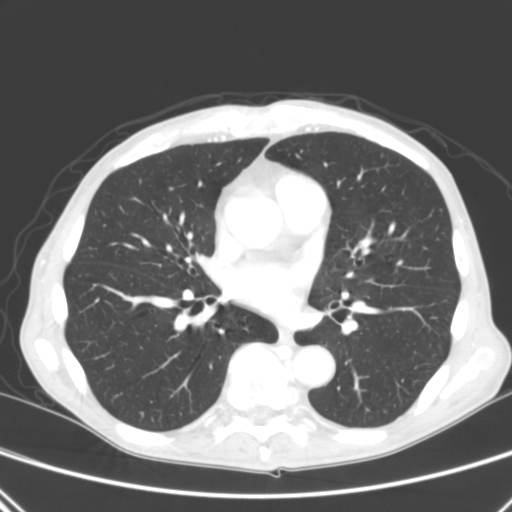
Axial chest CT slice 140 of 290 (counted from the lowest slice); 2.00 mm thick, image width 327 mm. Pulmonary nodule at left=169, top=187, right=173, bottom=191 (box = that reader's outline on this slice), outlined by one of the four readers; longest diameter on this slice 3.6 mm. Ratings by that reader, for the whole nodule: texture 5/5 (solid); margin 5/5 (circumscribed); sphericity 5/5 (round); calcification absent; internal structure soft tissue; subtlety 5/5; malignancy likelihood 3/5. Scale key (1–5): texture non-solid→solid, margin indistinct→circumscribed, sphericity linear→round, subtlety extremely subtle→obvious, malignancy likelihood highly unlikely→highly suspicious of cancer. Box edges are in pixels from the top-left corner of the image.
Scan settings: 120 kVp, B reconstruction kernel.